Chest CT, axial plane, 120 kVp, kernel STANDARD. Slice 314/583 from the bottom of the scan; thickness 1.25 mm; image width 360 mm.
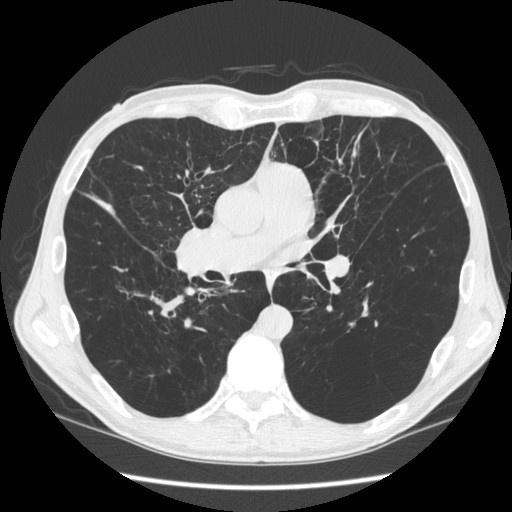
Pulmonary nodule, outlined by two of the four readers, one of them on this slice. Box on this slice left=362, top=299, right=368, bottom=316, the one reader's outline on this slice; longest diameter on this slice 12.5 mm. Median ratings and the readers' spread, for the whole nodule: texture 5/5 (solid) from both readers; margin 2.5/5 at the median of two readers, spread 1/5 (indistinct) to 4/5; sphericity 1.5/5 at the median of two readers, spread 1/5 (linear) to 2/5; calcification absent from both readers; internal structure soft tissue from both readers; subtlety 5/5 from both readers; median malignancy likelihood 2.5/5 (readers ranged 2–3). Scale key (1–5): texture non-solid→solid, margin indistinct→circumscribed, sphericity linear→round, subtlety extremely subtle→obvious, malignancy likelihood highly unlikely→highly suspicious of cancer. Box edges are in pixels from the top-left corner of the image.